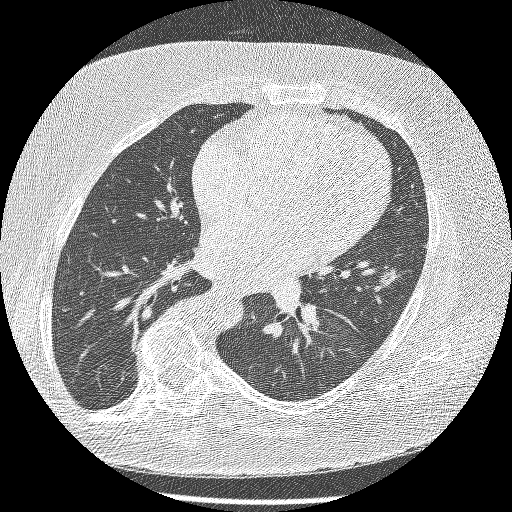
Axial chest CT slice 97 of 195 (counted from the lowest slice); tube voltage 120 kVp, convolution kernel BONE; slices 1.25 mm thick, image width 330 mm.
Pulmonary nodule outlined by two of the four readers; box left=380, top=270, right=395, bottom=287 (the union of the readers' outlines on this slice); longest diameter on this slice 9.0–13.4 mm across the two outlines. The readers' ratings, as ranges where they differ, for the whole nodule: texture from 4/5 to 5/5 (solid) across the two readers; margin from 2/5 to 3/5 across the two readers; sphericity from 2/5 to 3/5 (ovoid) across the two readers; calcification absent, both readers agreeing; internal structure soft tissue, both readers agreeing; subtlety 2–3/5 (the readers disagree); malignancy likelihood 3/5, both readers agreeing. Scale key (1–5): texture non-solid→solid, margin indistinct→circumscribed, sphericity linear→round, subtlety extremely subtle→obvious, malignancy likelihood highly unlikely→highly suspicious of cancer. Box edges are in pixels from the top-left corner of the image.